One axial slice (176 of 417, counting up from the lowest) of a chest CT acquired at 120 kVp with the STANDARD kernel; the image is 360 mm wide and the slice is 1.25 mm thick.
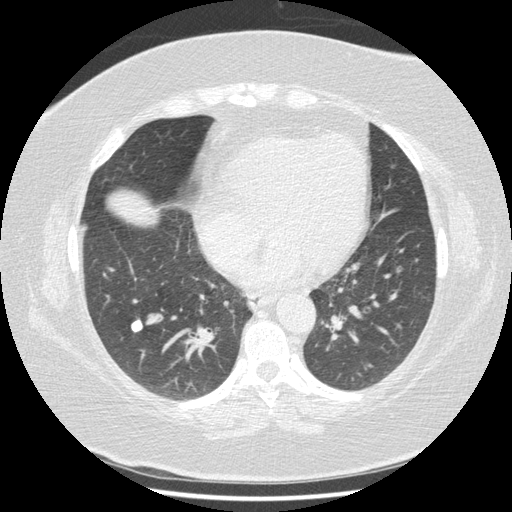
Pulmonary nodule outlined by all four readers; box left=130, top=320, right=143, bottom=333 (the union of the readers' outlines on this slice); median longest diameter on this slice 9.7 mm (readers' outlines 9.4–9.8 mm). Median ratings and the readers' spread, for the whole nodule: texture 5/5 (solid) from all four readers; margin 5/5 (circumscribed) from all four readers; sphericity 4/5 at the median of four readers, spread 3/5 (ovoid) to 4/5; calcification: solid calcification (three), absent (one); internal structure soft tissue from all four readers; subtlety 5/5, all four readers agreeing; malignancy likelihood 1/5, all four readers agreeing. Scale key (1–5): texture non-solid→solid, margin indistinct→circumscribed, sphericity linear→round, subtlety extremely subtle→obvious, malignancy likelihood highly unlikely→highly suspicious of cancer. Box edges are in pixels from the top-left corner of the image.